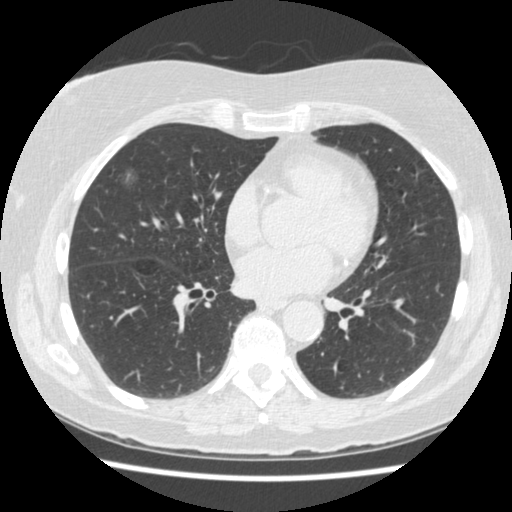
Axial chest CT slice 213 of 474 (counted from the lowest slice); tube voltage 120 kVp, convolution kernel STANDARD; slices 1.25 mm thick, image width 320 mm.
Pulmonary nodule, outlined by all four readers. Box on this slice left=120, top=166, right=138, bottom=186, the union of the readers' outlines on this slice; the four outlines give a longest diameter on this slice between 5.3 and 14.0 mm. The readers' ratings, as ranges where they differ, for the whole nodule: texture from 2/5 to 3/5 (part-solid) across the four readers; margin from 1/5 (indistinct) to 3/5 across the four readers; sphericity from 2/5 to 5/5 (round) across the four readers; calcification absent from all four readers; internal structure soft tissue, all four readers agreeing; subtlety rated between 3 and 5 out of 5 by the four readers; malignancy likelihood from 3/5 to 5/5 across the four readers. Scale key (1–5): texture non-solid→solid, margin indistinct→circumscribed, sphericity linear→round, subtlety extremely subtle→obvious, malignancy likelihood highly unlikely→highly suspicious of cancer. Box edges are in pixels from the top-left corner of the image.